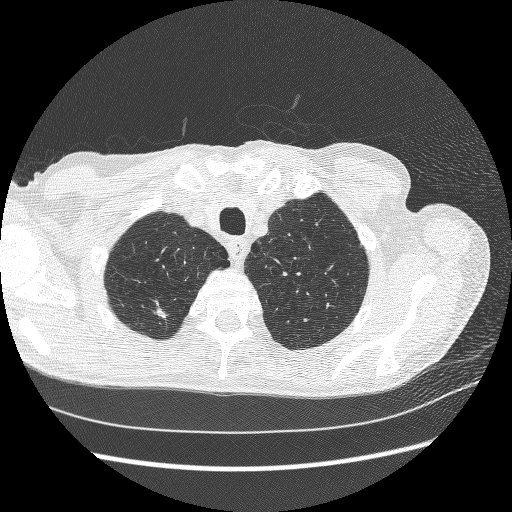
One axial slice (246 of 278, counting up from the lowest) of a chest CT acquired at 120 kVp with the BONE kernel; the image is 364 mm wide and the slice is 1.25 mm thick.
Pulmonary nodule outlined by three of the four readers; box left=154, top=302, right=168, bottom=319 (the union of the readers' outlines on this slice); longest diameter on this slice 11.3 mm on average over the three outlines (10.1–12.1 mm). Ratings, by the readers' most common answer with dissent counted, for the whole nodule: most readers (two of three) put texture at 5/5 (solid), others 4/5 (one); margin split among the readers: 1/5 (indistinct) (one), 3/5 (one), 4/5 (one); sphericity split among the readers: 1/5 (linear) (one), 3/5 (ovoid) (one), 4/5 (one); calcification absent, all three readers agreeing; internal structure soft tissue, all three readers agreeing; most readers (two of three) put subtlety at 5/5, others 4/5 (one); malignancy likelihood 3/5 by two of three readers; the rest gave 4/5 (one). Scale key (1–5): texture non-solid→solid, margin indistinct→circumscribed, sphericity linear→round, subtlety extremely subtle→obvious, malignancy likelihood highly unlikely→highly suspicious of cancer. Box edges are in pixels from the top-left corner of the image.